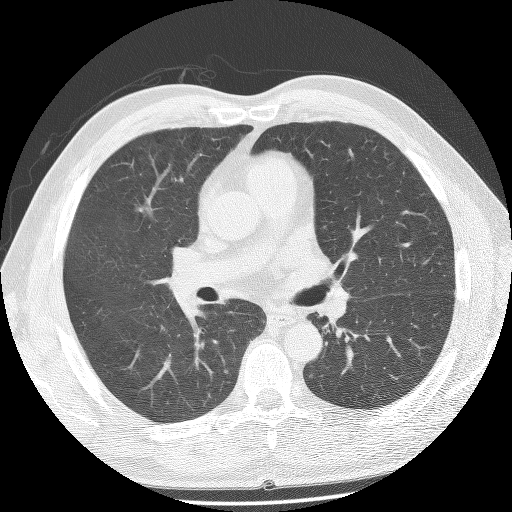
Axial chest CT slice 79 of 132 (counted from the lowest slice); 2.50 mm thick, image width 360 mm. Pulmonary nodule outlined by one of the four readers; box left=309, top=375, right=312, bottom=379 (that reader's outline on this slice); longest diameter on this slice 3.1 mm. That reader's ratings, for the whole nodule: texture 5/5 (solid); margin 4/5; sphericity 5/5 (round); calcification absent; internal structure soft tissue; subtlety 5/5; malignancy likelihood 3/5. Scale key (1–5): texture non-solid→solid, margin indistinct→circumscribed, sphericity linear→round, subtlety extremely subtle→obvious, malignancy likelihood highly unlikely→highly suspicious of cancer. Box edges are in pixels from the top-left corner of the image.
Scan settings: 140 kVp, BONE reconstruction kernel.